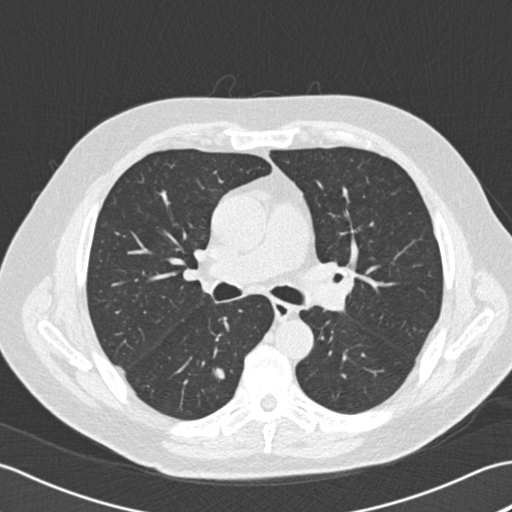
Chest CT, axial plane, 120 kVp, kernel B30f. Slice 112/180 from the bottom of the scan; thickness 2.00 mm; image width 350 mm.
Pulmonary nodule, outlined by all four readers. Box on this slice left=212, top=367, right=225, bottom=380, the union of the readers' outlines on this slice; longest diameter on this slice 8.9–12.1 mm across the four outlines. The readers' ratings, as ranges where they differ, for the whole nodule: texture from 4/5 to 5/5 (solid) across the four readers; margin from 4/5 to 5/5 (circumscribed) across the four readers; sphericity from 3/5 (ovoid) to 5/5 (round) across the four readers; calcification absent from all four readers; internal structure soft tissue from all four readers; subtlety from 3/5 to 5/5 across the four readers; malignancy likelihood from 2/5 to 4/5 across the four readers. Scale key (1–5): texture non-solid→solid, margin indistinct→circumscribed, sphericity linear→round, subtlety extremely subtle→obvious, malignancy likelihood highly unlikely→highly suspicious of cancer. Box edges are in pixels from the top-left corner of the image.